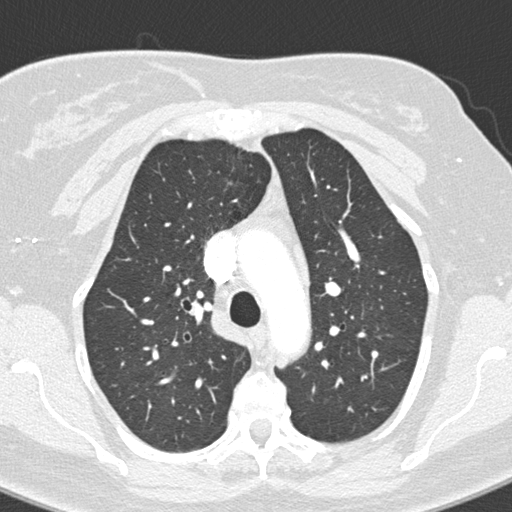
One axial slice (216 of 298, counting up from the lowest) of a chest CT acquired at 120 kVp with the B45f kernel; the image is 280 mm wide and the slice is 1.00 mm thick.
None of the four readers outlined a nodule of 3 mm or more on this slice.